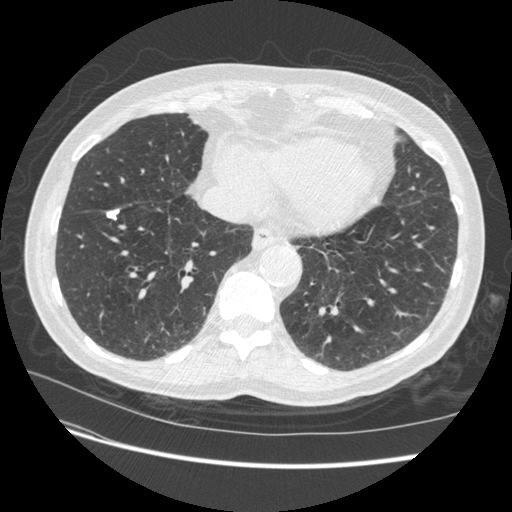
One axial slice (138 of 509, counting up from the lowest) of a chest CT acquired at 120 kVp with the STANDARD kernel; the image is 360 mm wide and the slice is 1.25 mm thick.
Pulmonary nodule at left=104, top=209, right=120, bottom=222 (box = the union of the readers' outlines on this slice), outlined by three of the four readers; median longest diameter on this slice 11.0 mm (readers' outlines 9.4–11.4 mm). Median ratings and the readers' spread, for the whole nodule: texture 5/5 (solid) from all three readers; margin 5/5 (circumscribed) at the median of three readers, spread 4/5 to 5/5 (circumscribed); median sphericity 3/5 (ovoid) (readers ranged 3/5 (ovoid) to 4/5); calcification solid calcification from all three readers; internal structure soft tissue from all three readers; median subtlety 5/5 (readers ranged 4–5); malignancy likelihood 1/5 from all three readers. Scale key (1–5): texture non-solid→solid, margin indistinct→circumscribed, sphericity linear→round, subtlety extremely subtle→obvious, malignancy likelihood highly unlikely→highly suspicious of cancer. Box edges are in pixels from the top-left corner of the image.